Chest CT, axial plane, 120 kVp, kernel BONE. Slice 180/261 from the bottom of the scan; thickness 1.25 mm; image width 300 mm.
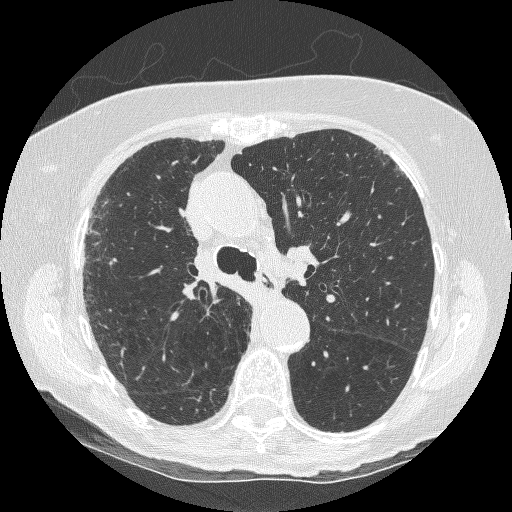
None of the four readers outlined a nodule of 3 mm or more on this slice.